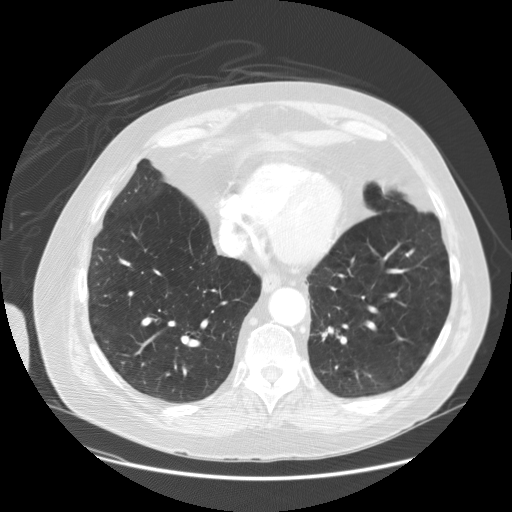
Axial chest CT slice 54 of 149 (counted from the lowest slice); 2.50 mm thick, image width 420 mm. Pulmonary nodule at left=322, top=331, right=328, bottom=336 (box = the one reader's outline on this slice), outlined by all four readers, one of them on this slice; longest diameter on this slice 5.9 mm. The readers' ratings, as ranges where they differ, for the whole nodule: texture from 4/5 to 5/5 (solid) across the four readers; margin from 3/5 to 5/5 (circumscribed) across the four readers; sphericity from 3/5 (ovoid) to 5/5 (round) across the four readers; calcification absent, all four readers agreeing; internal structure soft tissue, all four readers agreeing; subtlety 4–5/5 (the readers disagree); malignancy likelihood rated between 3 and 5 out of 5 by the four readers. Scale key (1–5): texture non-solid→solid, margin indistinct→circumscribed, sphericity linear→round, subtlety extremely subtle→obvious, malignancy likelihood highly unlikely→highly suspicious of cancer. Box edges are in pixels from the top-left corner of the image.
Scan settings: 120 kVp, STANDARD reconstruction kernel.